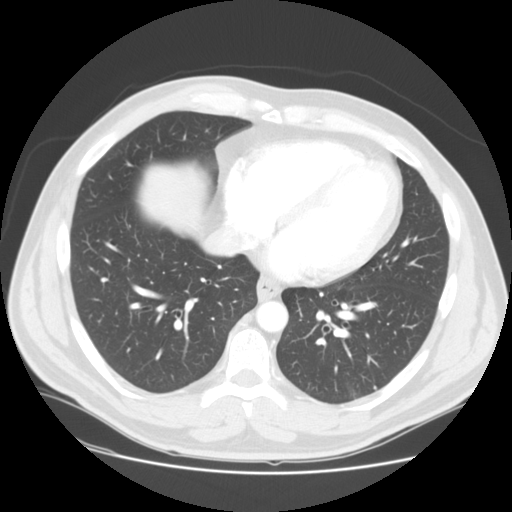
Axial chest CT slice 68 of 139 (counted from the lowest slice); 2.50 mm thick, image width 380 mm. Pulmonary nodule at left=374, top=386, right=377, bottom=390 (box = the union of the readers' outlines on this slice), outlined by two of the four readers; median longest diameter on this slice 3.0 mm (readers' outlines 2.7–3.3 mm). Median ratings and the readers' spread, for the whole nodule: texture 5/5 (solid), both readers agreeing; margin 5/5 (circumscribed), both readers agreeing; sphericity 4.5/5 at the median of two readers, spread 4/5 to 5/5 (round); calcification solid calcification from both readers; internal structure soft tissue, both readers agreeing; subtlety 4/5 at the median of two readers, spread 3–5; malignancy likelihood 1/5 from both readers. Scale key (1–5): texture non-solid→solid, margin indistinct→circumscribed, sphericity linear→round, subtlety extremely subtle→obvious, malignancy likelihood highly unlikely→highly suspicious of cancer. Box edges are in pixels from the top-left corner of the image.
Scan settings: 120 kVp, STANDARD reconstruction kernel.